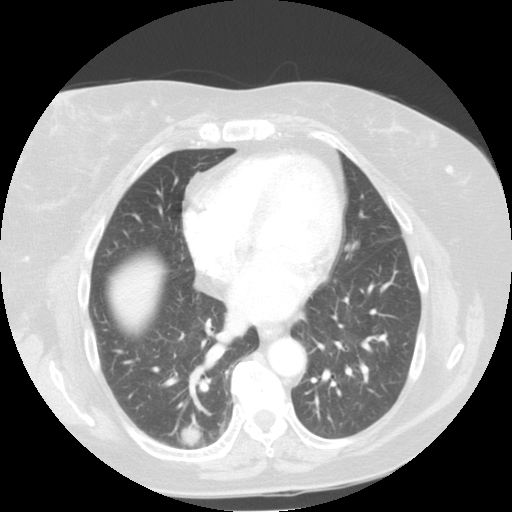
Axial chest CT slice 57 of 113 (counted from the lowest slice); tube voltage 120 kVp, convolution kernel STANDARD; slices 2.50 mm thick, image width 360 mm.
Pulmonary nodule at left=180, top=424, right=204, bottom=446 (box = the union of the readers' outlines on this slice), outlined by all four readers; the four outlines give a longest diameter on this slice between 14.9 and 16.9 mm. The readers' ratings, as ranges where they differ, for the whole nodule: texture 5/5 (solid) from all four readers; margin from 4/5 to 5/5 (circumscribed) across the four readers; sphericity from 3/5 (ovoid) to 5/5 (round) across the four readers; calcification absent, all four readers agreeing; internal structure soft tissue from all four readers; subtlety 5/5 from all four readers; malignancy likelihood from 2/5 to 5/5 across the four readers. Scale key (1–5): texture non-solid→solid, margin indistinct→circumscribed, sphericity linear→round, subtlety extremely subtle→obvious, malignancy likelihood highly unlikely→highly suspicious of cancer. Box edges are in pixels from the top-left corner of the image.